One axial slice (338 of 461, counting up from the lowest) of a chest CT acquired at 120 kVp with the STANDARD kernel; the image is 400 mm wide and the slice is 1.25 mm thick.
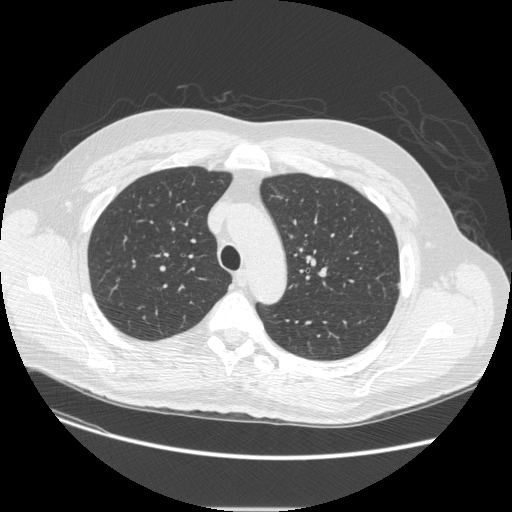
Pulmonary nodule, outlined by one of the four readers. Box on this slice left=396, top=283, right=400, bottom=289, that reader's outline on this slice; longest diameter on this slice 5.6 mm. That reader's ratings, for the whole nodule: texture 4/5; margin 4/5; sphericity 3/5 (ovoid); calcification absent; internal structure soft tissue; subtlety 5/5; malignancy likelihood 2/5. Scale key (1–5): texture non-solid→solid, margin indistinct→circumscribed, sphericity linear→round, subtlety extremely subtle→obvious, malignancy likelihood highly unlikely→highly suspicious of cancer. Box edges are in pixels from the top-left corner of the image.